Axial slice 138 of 267 of a chest CT (slice 1 is the lowest), reconstructed with the BONE kernel at 120 kVp; 1.25 mm slice thickness and 385 mm image width.
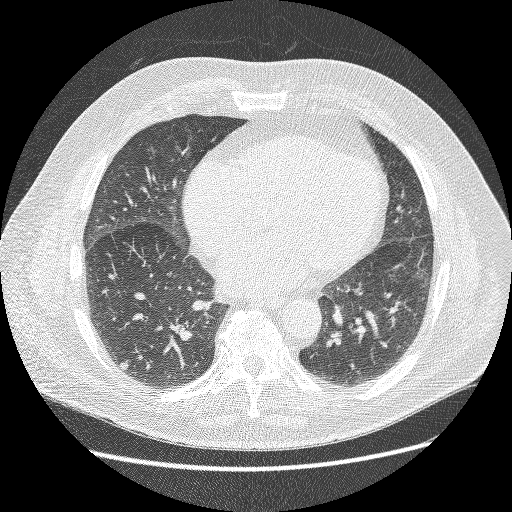
Pulmonary nodule at left=118, top=361, right=129, bottom=372 (box = the union of the readers' outlines on this slice), outlined by all four readers; longest diameter on this slice 8.8 mm on average over the four outlines (7.1–9.8 mm). Ratings, by the readers' most common answer with dissent counted, for the whole nodule: texture 5/5 (solid) by three of four readers; the rest gave 4/5 (one); margin split among the readers: 4/5 (two), 5/5 (circumscribed) (two); most readers (three of four) put sphericity at 5/5 (round), others 4/5 (one); calcification absent, all four readers agreeing; internal structure soft tissue from all four readers; subtlety 3/5 by two of four readers; the rest gave 2/5 (one), 4/5 (one); most readers (three of four) put malignancy likelihood at 3/5, others 2/5 (one). Scale key (1–5): texture non-solid→solid, margin indistinct→circumscribed, sphericity linear→round, subtlety extremely subtle→obvious, malignancy likelihood highly unlikely→highly suspicious of cancer. Box edges are in pixels from the top-left corner of the image.